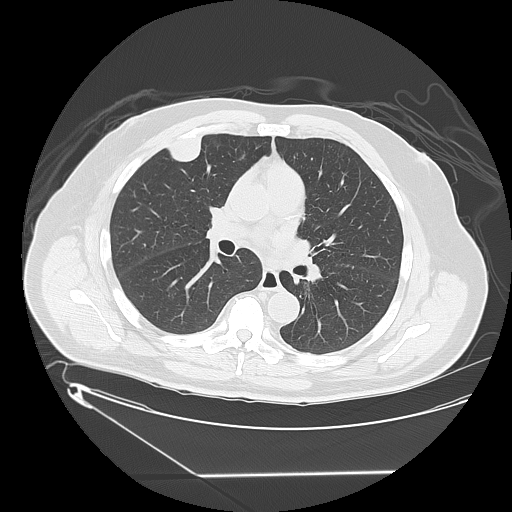
Axial chest CT slice 56 of 117 (counted from the lowest slice); tube voltage 120 kVp, convolution kernel LUNG; slices 2.50 mm thick, image width 460 mm.
Pulmonary nodule outlined by three of the four readers; box left=167, top=135, right=202, bottom=162 (the union of the readers' outlines on this slice); median longest diameter on this slice 32.7 mm (readers' outlines 30.4–35.0 mm). Median ratings and the readers' spread, for the whole nodule: texture 5/5 (solid) from all three readers; margin 5/5 (circumscribed), all three readers agreeing; sphericity 3/5 (ovoid) at the median of three readers, spread 3/5 (ovoid) to 5/5 (round); calcification absent from all three readers; internal structure soft tissue from all three readers; median subtlety 5/5 (readers ranged 3–5); median malignancy likelihood 2/5 (readers ranged 2–5). Scale key (1–5): texture non-solid→solid, margin indistinct→circumscribed, sphericity linear→round, subtlety extremely subtle→obvious, malignancy likelihood highly unlikely→highly suspicious of cancer. Box edges are in pixels from the top-left corner of the image.